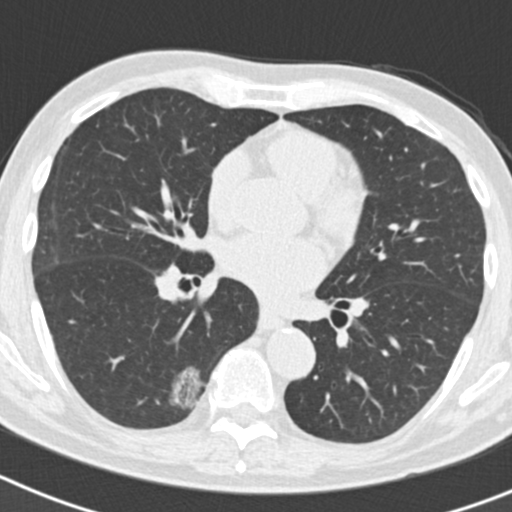
One axial slice (97 of 186, counting up from the lowest) of a chest CT acquired at 120 kVp with the B30f kernel; the image is 300 mm wide and the slice is 2.00 mm thick.
Pulmonary nodule at left=166, top=367, right=207, bottom=410 (box = that reader's outline on this slice), outlined by one of the four readers; longest diameter on this slice 28.6 mm. Ratings by that reader, for the whole nodule: texture 1/5 (non-solid); margin 2/5; sphericity 4/5; calcification absent; internal structure soft tissue; subtlety 5/5; malignancy likelihood 3/5. Scale key (1–5): texture non-solid→solid, margin indistinct→circumscribed, sphericity linear→round, subtlety extremely subtle→obvious, malignancy likelihood highly unlikely→highly suspicious of cancer. Box edges are in pixels from the top-left corner of the image.